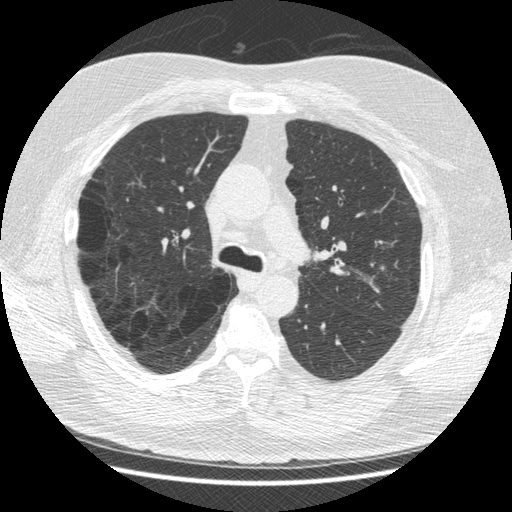
Axial chest CT slice 311 of 487 (counted from the lowest slice); tube voltage 120 kVp, convolution kernel STANDARD; slices 1.25 mm thick, image width 360 mm.
Pulmonary nodule outlined by two of the four readers; box left=380, top=266, right=385, bottom=271 (the union of the readers' outlines on this slice); the two outlines give a longest diameter on this slice between 3.8 and 4.1 mm. Ratings across the readers, for the whole nodule: texture from 3/5 (part-solid) to 4/5 across the two readers; margin from 2/5 to 4/5 across the two readers; sphericity 3/5 (ovoid), both readers agreeing; calcification absent from both readers; internal structure soft tissue from both readers; subtlety rated between 2 and 3 out of 5 by the two readers; malignancy likelihood rated between 3 and 4 out of 5 by the two readers. Scale key (1–5): texture non-solid→solid, margin indistinct→circumscribed, sphericity linear→round, subtlety extremely subtle→obvious, malignancy likelihood highly unlikely→highly suspicious of cancer. Box edges are in pixels from the top-left corner of the image.